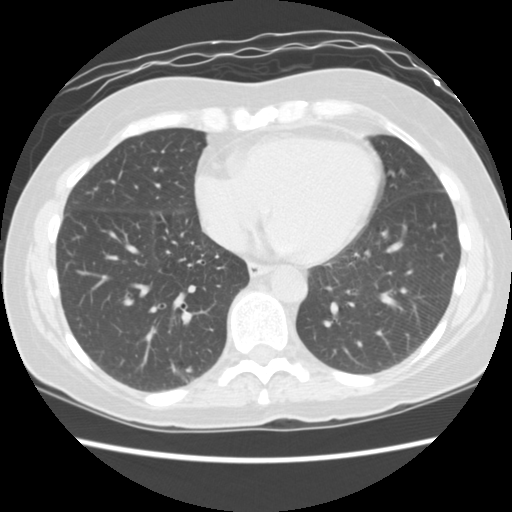
Axial chest CT slice 50 of 156 (counted from the lowest slice); tube voltage 120 kVp, convolution kernel STANDARD; slices 2.50 mm thick, image width 330 mm.
Pulmonary nodule, outlined by all four readers, three of them on this slice. Box on this slice left=174, top=366, right=194, bottom=379, the union of the readers' outlines on this slice; median longest diameter on this slice 5.8 mm (readers' outlines 5.8–7.5 mm). Median ratings and the readers' spread, for the whole nodule: texture 5/5 (solid), all four readers agreeing; median margin 4.5/5 (readers ranged 4/5 to 5/5 (circumscribed)); sphericity 3.5/5 at the median of four readers, spread 3/5 (ovoid) to 5/5 (round); calcification: solid calcification (three), absent (one); internal structure soft tissue from all four readers; subtlety 5/5, all four readers agreeing; malignancy likelihood 1/5 at the median of four readers, spread 1–5. Scale key (1–5): texture non-solid→solid, margin indistinct→circumscribed, sphericity linear→round, subtlety extremely subtle→obvious, malignancy likelihood highly unlikely→highly suspicious of cancer. Box edges are in pixels from the top-left corner of the image.